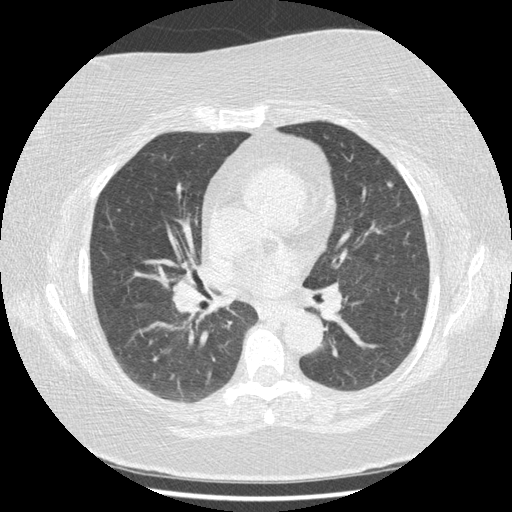
One axial slice (236 of 417, counting up from the lowest) of a chest CT acquired at 120 kVp with the STANDARD kernel; the image is 360 mm wide and the slice is 1.25 mm thick.
Pulmonary nodule, outlined by three of the four readers. Box on this slice left=386, top=180, right=395, bottom=189, the union of the readers' outlines on this slice; longest diameter on this slice 6.4 mm on average over the three outlines (6.0–6.7 mm). The readers' prevailing ratings and who disagreed, for the whole nodule: most readers (two of three) put texture at 5/5 (solid), others 3/5 (part-solid) (one); margin split among the readers: 2/5 (one), 3/5 (one), 4/5 (one); sphericity 4/5 from all three readers; calcification absent from all three readers; internal structure soft tissue from all three readers; subtlety 4/5 by two of three readers; the rest gave 5/5 (one); most readers (two of three) put malignancy likelihood at 3/5, others 2/5 (one). Scale key (1–5): texture non-solid→solid, margin indistinct→circumscribed, sphericity linear→round, subtlety extremely subtle→obvious, malignancy likelihood highly unlikely→highly suspicious of cancer. Box edges are in pixels from the top-left corner of the image.